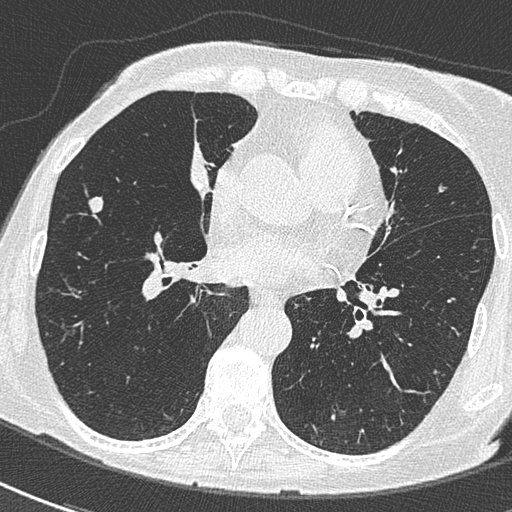
Axial chest CT slice 290 of 588 (counted from the lowest slice); 0.60 mm thick, image width 263 mm. Pulmonary nodule at left=88, top=195, right=104, bottom=213 (box = the union of the readers' outlines on this slice), outlined by all four readers; median longest diameter on this slice 9.3 mm (readers' outlines 8.9–10.1 mm). Ratings, median across the readers with their spread, for the whole nodule: texture 5/5 (solid), all four readers agreeing; margin 5/5 (circumscribed) at the median of four readers, spread 4/5 to 5/5 (circumscribed); sphericity 3.5/5 at the median of four readers, spread 3/5 (ovoid) to 5/5 (round); calcification absent, all four readers agreeing; internal structure soft tissue, all four readers agreeing; median subtlety 5/5 (readers ranged 4–5); median malignancy likelihood 3/5 (readers ranged 2–3). Scale key (1–5): texture non-solid→solid, margin indistinct→circumscribed, sphericity linear→round, subtlety extremely subtle→obvious, malignancy likelihood highly unlikely→highly suspicious of cancer. Box edges are in pixels from the top-left corner of the image.
Scan settings: 120 kVp, B50f reconstruction kernel.